Chest CT, axial plane, 120 kVp, kernel D. Slice 154/321 from the bottom of the scan; thickness 2.00 mm; image width 285 mm.
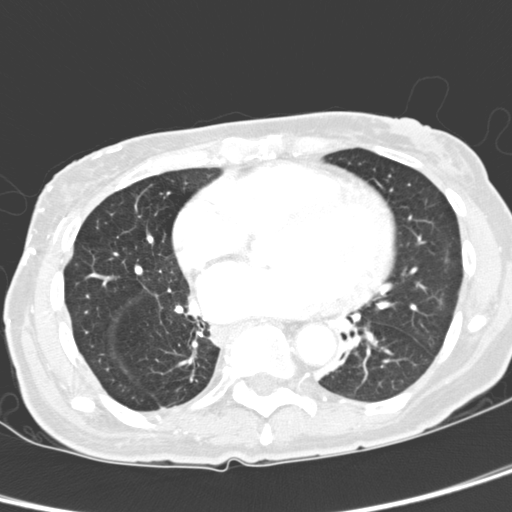
Pulmonary nodule, outlined by all four readers, two of them on this slice. Box on this slice left=365, top=331, right=370, bottom=334, the union of the readers' outlines on this slice; the two outlines give a longest diameter on this slice of 3.0 mm. Ratings across the readers, for the whole nodule: texture from 4/5 to 5/5 (solid) across the four readers; margin from 3/5 to 5/5 (circumscribed) across the four readers; sphericity from 4/5 to 5/5 (round) across the four readers; calcification absent from all four readers; internal structure soft tissue from all four readers; subtlety from 4/5 to 5/5 across the four readers; malignancy likelihood 2–5/5 (the readers disagree). Scale key (1–5): texture non-solid→solid, margin indistinct→circumscribed, sphericity linear→round, subtlety extremely subtle→obvious, malignancy likelihood highly unlikely→highly suspicious of cancer. Box edges are in pixels from the top-left corner of the image.